Chest CT, axial plane, 120 kVp, kernel STANDARD. Slice 110/145 from the bottom of the scan; thickness 2.50 mm; image width 400 mm.
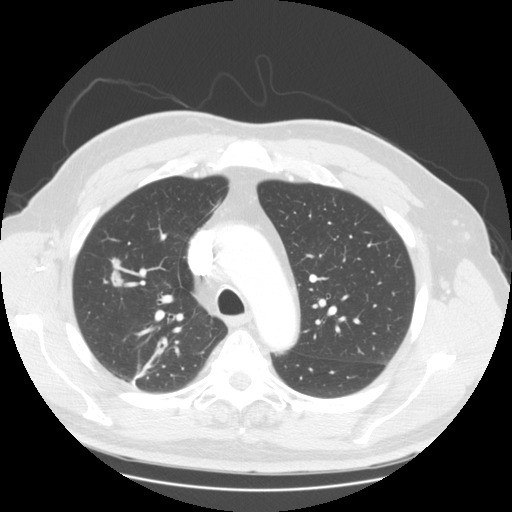
Pulmonary nodule at left=110, top=257, right=124, bottom=287 (box = the union of the readers' outlines on this slice), outlined four times (the source holds one more outline, not used); median longest diameter on this slice 22.4 mm (readers' outlines 14.0–24.3 mm). Ratings, median across the readers with their spread, for the whole nodule: median texture 4.5/5 (readers ranged 4/5 to 5/5 (solid)); median margin 4/5 (readers ranged 3/5 to 4/5); median sphericity 3/5 (ovoid) (readers ranged 2/5 to 3/5 (ovoid)); calcification absent, all four readers agreeing; internal structure soft tissue from all four readers; subtlety 5/5 from all four readers; malignancy likelihood 3.5/5 at the median of four readers, spread 2–5. Scale key (1–5): texture non-solid→solid, margin indistinct→circumscribed, sphericity linear→round, subtlety extremely subtle→obvious, malignancy likelihood highly unlikely→highly suspicious of cancer. Box edges are in pixels from the top-left corner of the image.